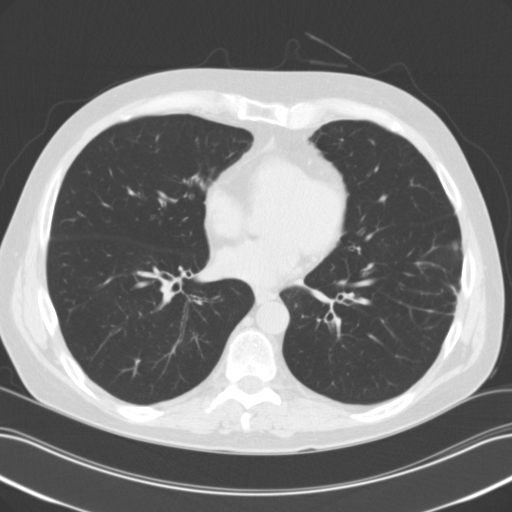
Chest CT, axial plane, 120 kVp, kernel B31f. Slice 52/118 from the bottom of the scan; thickness 3.00 mm; image width 362 mm.
Pulmonary nodule at left=451, top=239, right=458, bottom=250 (box = that reader's outline on this slice), outlined by one of the four readers; longest diameter on this slice 8.1 mm. Ratings by that reader, for the whole nodule: texture 4/5; margin 2/5; sphericity 3/5 (ovoid); calcification absent; internal structure soft tissue; subtlety 2/5; malignancy likelihood 2/5. Scale key (1–5): texture non-solid→solid, margin indistinct→circumscribed, sphericity linear→round, subtlety extremely subtle→obvious, malignancy likelihood highly unlikely→highly suspicious of cancer. Box edges are in pixels from the top-left corner of the image.